Axial slice 57 of 129 of a chest CT (slice 1 is the lowest), reconstructed with the FC01 kernel at 135 kVp; 3.00 mm slice thickness and 339 mm image width.
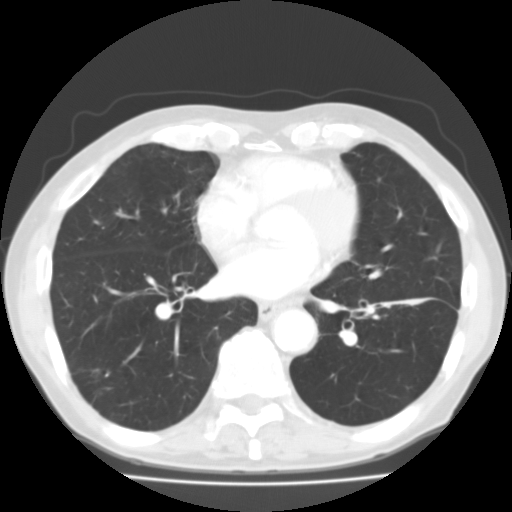
Pulmonary nodule at left=91, top=369, right=106, bottom=396 (box = the one reader's outline on this slice), outlined by two of the four readers, one of them on this slice; longest diameter on this slice 18.7 mm. The readers' ratings, as ranges where they differ, for the whole nodule: texture from 3/5 (part-solid) to 4/5 across the two readers; margin from 1/5 (indistinct) to 4/5 across the two readers; sphericity from 3/5 (ovoid) to 5/5 (round) across the two readers; calcification absent from both readers; internal structure soft tissue, both readers agreeing; subtlety 5/5 from both readers; malignancy likelihood from 3/5 to 4/5 across the two readers. Scale key (1–5): texture non-solid→solid, margin indistinct→circumscribed, sphericity linear→round, subtlety extremely subtle→obvious, malignancy likelihood highly unlikely→highly suspicious of cancer. Box edges are in pixels from the top-left corner of the image.